Axial chest CT slice 99 of 240 (counted from the lowest slice); tube voltage 120 kVp, convolution kernel BONE; slices 1.25 mm thick, image width 290 mm.
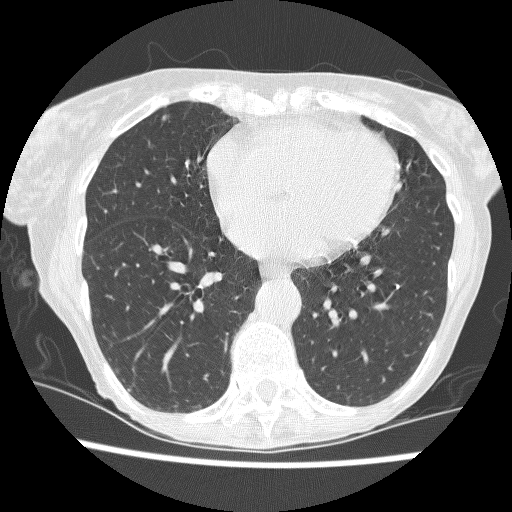
Pulmonary nodule at left=162, top=115, right=167, bottom=122 (box = the union of the readers' outlines on this slice), outlined by all four readers; median longest diameter on this slice 3.8 mm (readers' outlines 3.8–4.1 mm). Median ratings and the readers' spread, for the whole nodule: median texture 4/5 (readers ranged 4/5 to 5/5 (solid)); median margin 4/5 (readers ranged 2/5 to 4/5); median sphericity 3.5/5 (readers ranged 3/5 (ovoid) to 5/5 (round)); calcification absent, all four readers agreeing; internal structure soft tissue from all four readers; subtlety 3.5/5 at the median of four readers, spread 3–4; malignancy likelihood 3/5 at the median of four readers, spread 2–4. Scale key (1–5): texture non-solid→solid, margin indistinct→circumscribed, sphericity linear→round, subtlety extremely subtle→obvious, malignancy likelihood highly unlikely→highly suspicious of cancer. Box edges are in pixels from the top-left corner of the image.